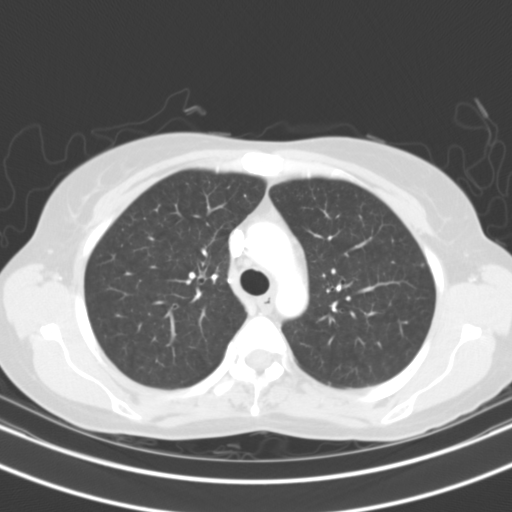
One axial slice (81 of 108, counting up from the lowest) of a chest CT acquired at 130 kVp with the B31s kernel; the image is 322 mm wide and the slice is 3.00 mm thick.
No nodule of 3 mm or larger was outlined by any of the four readers on this slice.